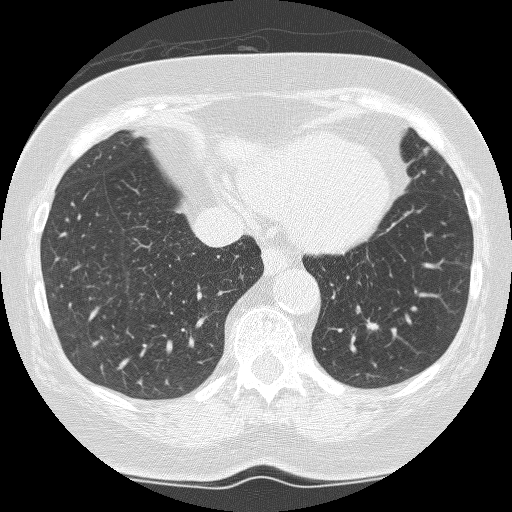
Slice 80/246 of a chest CT, counting up from the lowest; image width 290 mm, slice thickness 1.25 mm. Pulmonary nodule, outlined by all four readers, three of them on this slice. Box on this slice left=366, top=319, right=380, bottom=331, the union of the readers' outlines on this slice; median longest diameter on this slice 7.9 mm (readers' outlines 6.5–9.0 mm). Median ratings and the readers' spread, for the whole nodule: texture 5/5 (solid) from all four readers; median margin 3/5 (readers ranged 2/5 to 4/5); median sphericity 3.5/5 (readers ranged 2/5 to 4/5); calcification absent, all four readers agreeing; internal structure soft tissue, all four readers agreeing; subtlety 4.5/5 at the median of four readers, spread 4–5; malignancy likelihood 4.5/5 at the median of four readers, spread 3–5. Scale key (1–5): texture non-solid→solid, margin indistinct→circumscribed, sphericity linear→round, subtlety extremely subtle→obvious, malignancy likelihood highly unlikely→highly suspicious of cancer. Box edges are in pixels from the top-left corner of the image.
Scan settings: 120 kVp, BONE reconstruction kernel.